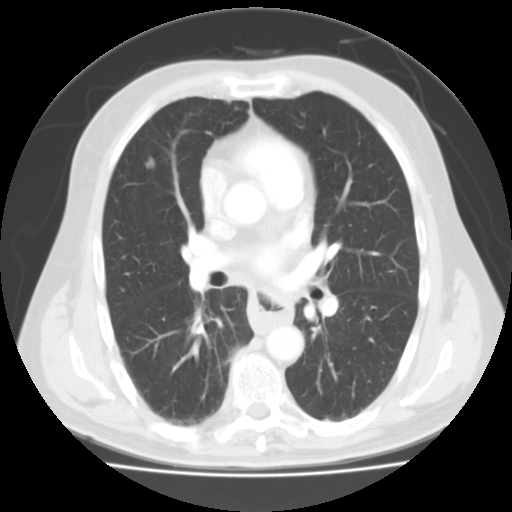
Chest CT, axial plane, 135 kVp, kernel FC01. Slice 57/103 from the bottom of the scan; thickness 3.00 mm; image width 378 mm.
Pulmonary nodule, outlined by all four readers. Box on this slice left=145, top=156, right=156, bottom=169, the union of the readers' outlines on this slice; median longest diameter on this slice 9.6 mm (readers' outlines 8.3–10.3 mm). Ratings, median across the readers with their spread, for the whole nodule: texture 4.5/5 at the median of four readers, spread 4/5 to 5/5 (solid); median margin 3.5/5 (readers ranged 3/5 to 5/5 (circumscribed)); sphericity 4/5 at the median of four readers, spread 4/5 to 5/5 (round); calcification absent, all four readers agreeing; internal structure soft tissue from all four readers; median subtlety 4.5/5 (readers ranged 4–5); malignancy likelihood 3.5/5 at the median of four readers, spread 3–4. Scale key (1–5): texture non-solid→solid, margin indistinct→circumscribed, sphericity linear→round, subtlety extremely subtle→obvious, malignancy likelihood highly unlikely→highly suspicious of cancer. Box edges are in pixels from the top-left corner of the image.